Axial chest CT slice 212 of 301 (counted from the lowest slice); tube voltage 120 kVp, convolution kernel STANDARD; slices 1.25 mm thick, image width 385 mm.
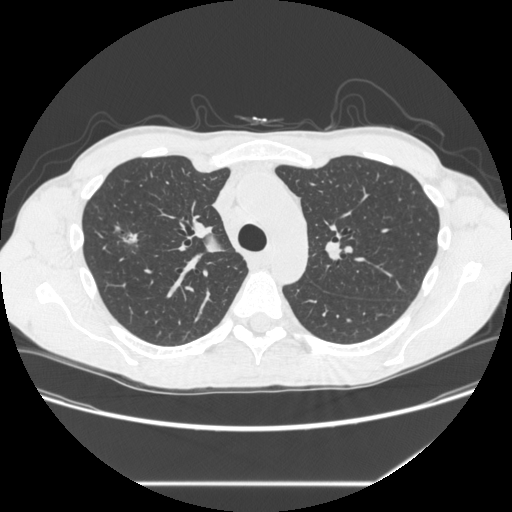
Pulmonary nodule, outlined by all four readers. Box on this slice left=119, top=230, right=138, bottom=244, the union of the readers' outlines on this slice; longest diameter on this slice 9.9 mm on average over the four outlines (6.9–13.9 mm). The readers' prevailing ratings and who disagreed, for the whole nodule: texture 5/5 (solid) by two of four readers; the rest gave 3/5 (part-solid) (one), 4/5 (one); margin 1/5 (indistinct) by two of four readers; the rest gave 3/5 (one), 4/5 (one); sphericity 4/5 by three of four readers; the rest gave 2/5 (one); calcification absent, all four readers agreeing; internal structure split among the readers: soft tissue (two), air (two); subtlety 5/5, all four readers agreeing; malignancy likelihood split among the readers: 4/5 (two), 5/5 (two). Scale key (1–5): texture non-solid→solid, margin indistinct→circumscribed, sphericity linear→round, subtlety extremely subtle→obvious, malignancy likelihood highly unlikely→highly suspicious of cancer. Box edges are in pixels from the top-left corner of the image.